Axial chest CT slice 442 of 501 (counted from the lowest slice); tube voltage 140 kVp, convolution kernel STANDARD; slices 1.25 mm thick, image width 360 mm.
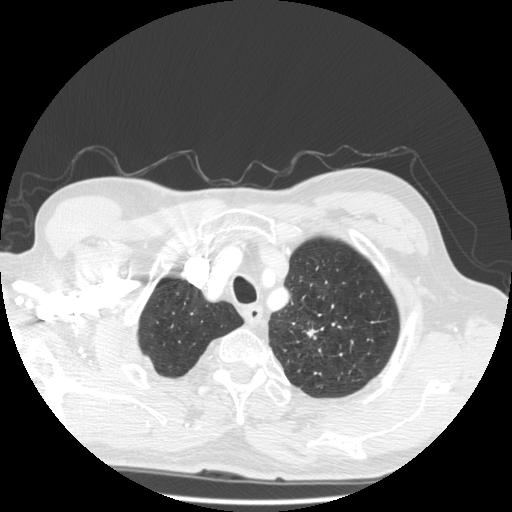
Pulmonary nodule outlined by three of the four readers; box left=303, top=328, right=319, bottom=338 (the union of the readers' outlines on this slice); longest diameter on this slice 7.2 mm on average over the three outlines (4.5–11.3 mm). Ratings, by the readers' most common answer with dissent counted, for the whole nodule: texture 5/5 (solid) by two of three readers; the rest gave 4/5 (one); margin split among the readers: 1/5 (indistinct) (one), 3/5 (one), 5/5 (circumscribed) (one); sphericity split among the readers: 2/5 (one), 3/5 (ovoid) (one), 5/5 (round) (one); calcification absent, all three readers agreeing; internal structure soft tissue from all three readers; subtlety 5/5, all three readers agreeing; most readers (two of three) put malignancy likelihood at 5/5, others 4/5 (one). Scale key (1–5): texture non-solid→solid, margin indistinct→circumscribed, sphericity linear→round, subtlety extremely subtle→obvious, malignancy likelihood highly unlikely→highly suspicious of cancer. Box edges are in pixels from the top-left corner of the image.